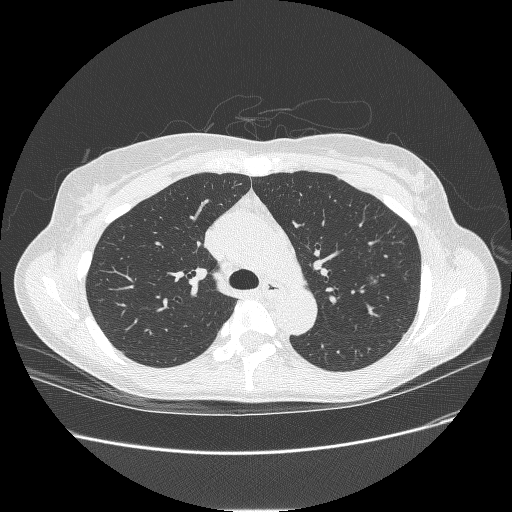
Axial chest CT slice 176 of 238 (counted from the lowest slice); 1.25 mm thick, image width 360 mm. Pulmonary nodule outlined by all four readers; box left=366, top=273, right=380, bottom=287 (the union of the readers' outlines on this slice); longest diameter on this slice 9.1 mm on average over the four outlines (7.6–10.7 mm). The readers' prevailing ratings and who disagreed, for the whole nodule: most readers (three of four) put texture at 1/5 (non-solid), others 3/5 (part-solid) (one); most readers (three of four) put margin at 1/5 (indistinct), others 5/5 (circumscribed) (one); sphericity 4/5 by three of four readers; the rest gave 3/5 (ovoid) (one); calcification absent from all four readers; internal structure soft tissue from all four readers; subtlety 4/5 by two of four readers; the rest gave 3/5 (one), 5/5 (one); malignancy likelihood 4/5 by two of four readers; the rest gave 2/5 (one), 3/5 (one). Scale key (1–5): texture non-solid→solid, margin indistinct→circumscribed, sphericity linear→round, subtlety extremely subtle→obvious, malignancy likelihood highly unlikely→highly suspicious of cancer. Box edges are in pixels from the top-left corner of the image.
Scan settings: 120 kVp, BONE reconstruction kernel.